One axial slice (56 of 117, counting up from the lowest) of a chest CT acquired at 130 kVp with the B31s kernel; the image is 290 mm wide and the slice is 3.00 mm thick.
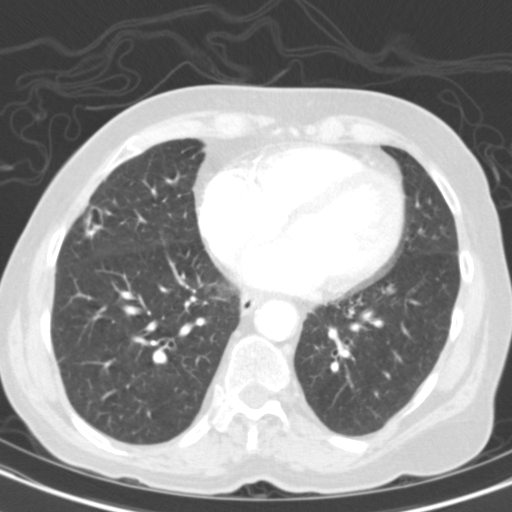
Pulmonary nodule outlined by all four readers; box left=83, top=206, right=105, bottom=239 (the union of the readers' outlines on this slice); median longest diameter on this slice 18.5 mm (readers' outlines 18.4–19.5 mm). Ratings, median across the readers with their spread, for the whole nodule: median texture 4.5/5 (readers ranged 3/5 (part-solid) to 5/5 (solid)); median margin 4.5/5 (readers ranged 3/5 to 5/5 (circumscribed)); sphericity 3.5/5 at the median of four readers, spread 3/5 (ovoid) to 5/5 (round); calcification absent, all four readers agreeing; internal structure soft tissue from all four readers; subtlety 5/5, all four readers agreeing; median malignancy likelihood 5/5 (readers ranged 4–5). Scale key (1–5): texture non-solid→solid, margin indistinct→circumscribed, sphericity linear→round, subtlety extremely subtle→obvious, malignancy likelihood highly unlikely→highly suspicious of cancer. Box edges are in pixels from the top-left corner of the image.